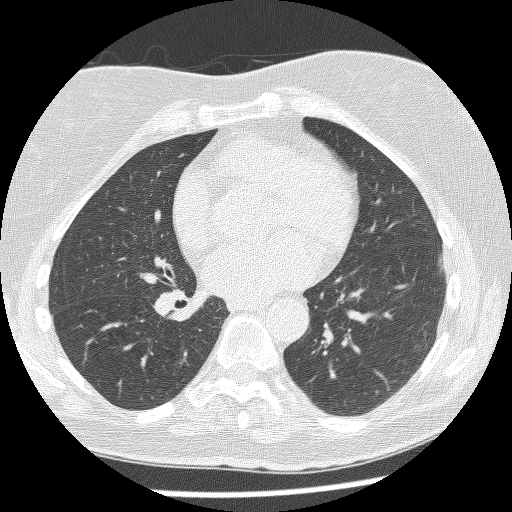
Axial chest CT slice 124 of 253 (counted from the lowest slice); tube voltage 120 kVp, convolution kernel BONE; slices 1.25 mm thick, image width 308 mm.
No nodule 3 mm or larger was outlined here by any reader.